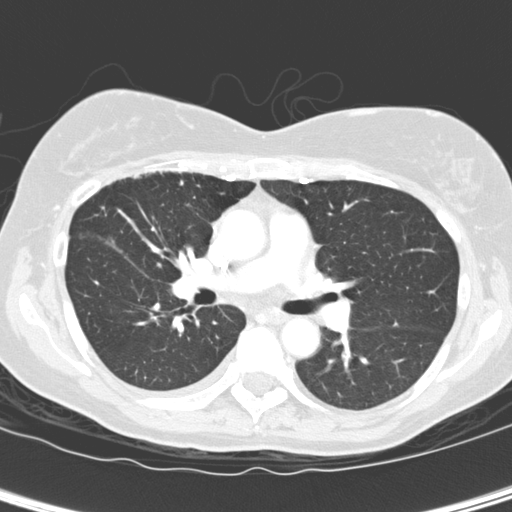
Chest CT, axial plane, 120 kVp, kernel D. Slice 147/260 from the bottom of the scan; thickness 2.00 mm; image width 299 mm.
None of the four readers outlined a nodule of 3 mm or more on this slice.